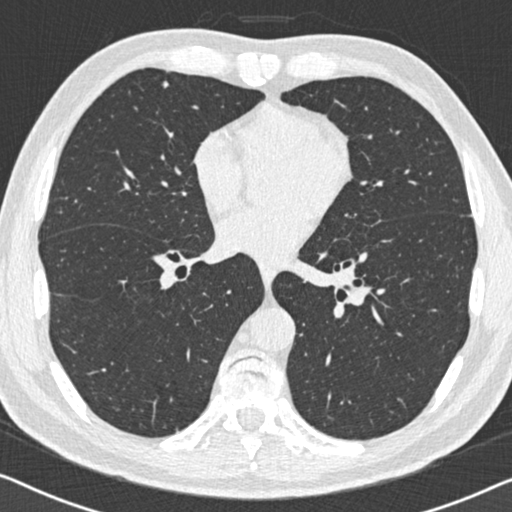
Chest CT, axial plane, 120 kVp, kernel B30f. Slice 283/558 from the bottom of the scan; thickness 0.75 mm; image width 332 mm.
Pulmonary nodule, outlined by two of the four readers. Box on this slice left=162, top=81, right=168, bottom=88, the union of the readers' outlines on this slice; the two outlines give a longest diameter on this slice between 3.5 and 4.7 mm. Ratings across the readers, for the whole nodule: texture from 4/5 to 5/5 (solid) across the two readers; margin from 3/5 to 4/5 across the two readers; sphericity from 3/5 (ovoid) to 4/5 across the two readers; calcification absent from both readers; internal structure soft tissue from both readers; subtlety from 3/5 to 5/5 across the two readers; malignancy likelihood from 2/5 to 3/5 across the two readers. Scale key (1–5): texture non-solid→solid, margin indistinct→circumscribed, sphericity linear→round, subtlety extremely subtle→obvious, malignancy likelihood highly unlikely→highly suspicious of cancer. Box edges are in pixels from the top-left corner of the image.